Axial chest CT slice 117 of 162 (counted from the lowest slice); tube voltage 120 kVp, convolution kernel BONE; slices 1.25 mm thick, image width 360 mm.
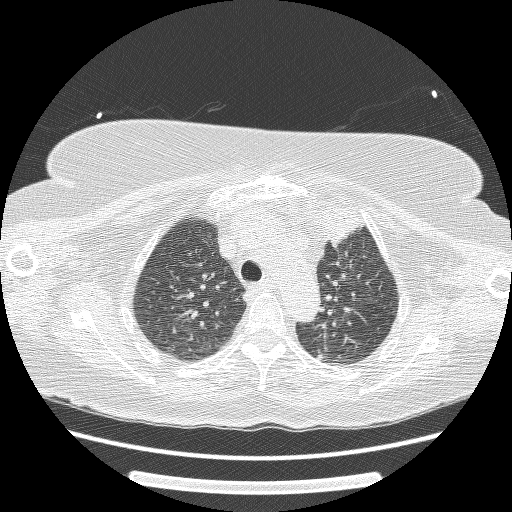
Pulmonary nodule at left=315, top=354, right=325, bottom=362 (box = the union of the readers' outlines on this slice), outlined by two of the four readers; longest diameter on this slice 6.0 mm on average over the two outlines (4.7–7.3 mm). Ratings, by the readers' most common answer with dissent counted, for the whole nodule: texture 5/5 (solid), both readers agreeing; margin split among the readers: 3/5 (one), 4/5 (one); sphericity 4/5 from both readers; calcification absent from both readers; internal structure soft tissue, both readers agreeing; subtlety split among the readers: 3/5 (one), 4/5 (one); malignancy likelihood 2/5, both readers agreeing. Scale key (1–5): texture non-solid→solid, margin indistinct→circumscribed, sphericity linear→round, subtlety extremely subtle→obvious, malignancy likelihood highly unlikely→highly suspicious of cancer. Box edges are in pixels from the top-left corner of the image.